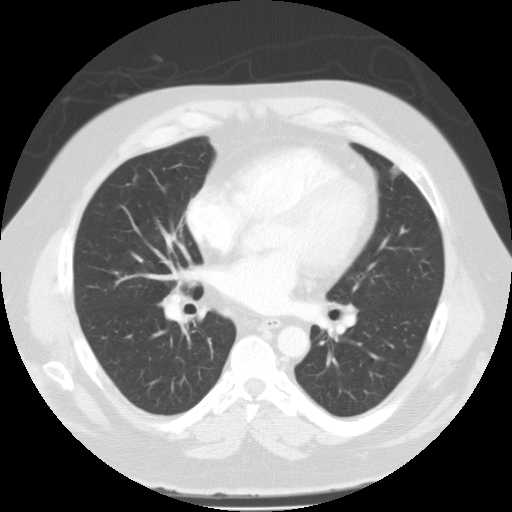
Axial chest CT slice 59 of 115 (counted from the lowest slice); 3.00 mm thick, image width 404 mm. Pulmonary nodule, outlined by all four readers. Box on this slice left=390, top=165, right=400, bottom=178, the union of the readers' outlines on this slice; longest diameter on this slice 9.0 mm on average over the four outlines (8.5–9.6 mm). Ratings, by the readers' most common answer with dissent counted, for the whole nodule: texture 5/5 (solid), all four readers agreeing; margin 5/5 (circumscribed), all four readers agreeing; sphericity 5/5 (round) from all four readers; calcification absent from all four readers; internal structure soft tissue from all four readers; subtlety 5/5, all four readers agreeing; malignancy likelihood 4/5 by two of four readers; the rest gave 2/5 (one), 3/5 (one). Scale key (1–5): texture non-solid→solid, margin indistinct→circumscribed, sphericity linear→round, subtlety extremely subtle→obvious, malignancy likelihood highly unlikely→highly suspicious of cancer. Box edges are in pixels from the top-left corner of the image.
Tube voltage 135 kVp; convolution kernel FC01.